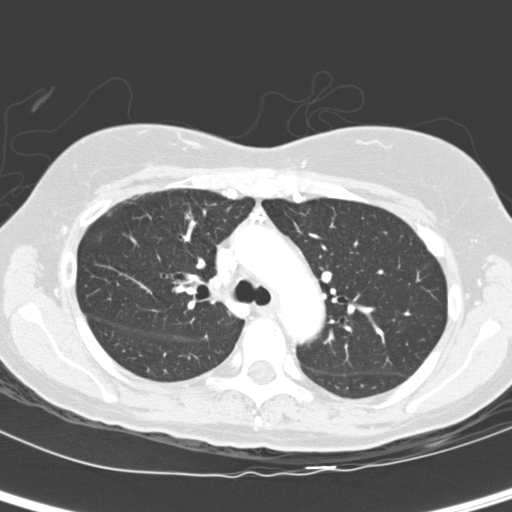
This is axial slice 179 of 260 (slice 1 is the lowest) of a chest CT; the image is 299 mm wide and the slice is 2.00 mm thick. Pulmonary nodule outlined by three of the four readers, two of them on this slice; box left=185, top=212, right=193, bottom=221 (the union of the readers' outlines on this slice); median longest diameter on this slice 5.5 mm (readers' outlines 5.5 mm). Median ratings and the readers' spread, for the whole nodule: texture 5/5 (solid) at the median of three readers, spread 4/5 to 5/5 (solid); margin 3/5 at the median of three readers, spread 3/5 to 5/5 (circumscribed); median sphericity 4/5 (readers ranged 3/5 (ovoid) to 4/5); calcification absent, all three readers agreeing; internal structure soft tissue, all three readers agreeing; subtlety 2/5 at the median of three readers, spread 2–3; median malignancy likelihood 3/5 (readers ranged 1–4). Scale key (1–5): texture non-solid→solid, margin indistinct→circumscribed, sphericity linear→round, subtlety extremely subtle→obvious, malignancy likelihood highly unlikely→highly suspicious of cancer. Box edges are in pixels from the top-left corner of the image.
Acquired at 120 kVp and reconstructed with the D kernel.